Axial slice 60 of 315 of a chest CT (slice 1 is the lowest), reconstructed with the B kernel at 120 kVp; 2.00 mm slice thickness and 425 mm image width.
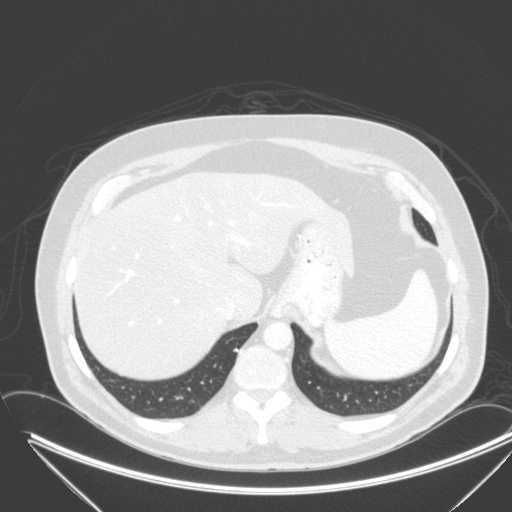
Pulmonary nodule outlined by all four readers; box left=233, top=348, right=238, bottom=352 (the union of the readers' outlines on this slice); the four outlines give a longest diameter on this slice between 4.2 and 4.5 mm. Ratings across the readers, for the whole nodule: texture 5/5 (solid) from all four readers; margin 5/5 (circumscribed) from all four readers; sphericity from 4/5 to 5/5 (round) across the four readers; calcification: solid calcification (three), absent (one); internal structure soft tissue, all four readers agreeing; subtlety from 1/5 to 5/5 across the four readers; malignancy likelihood from 1/5 to 3/5 across the four readers. Scale key (1–5): texture non-solid→solid, margin indistinct→circumscribed, sphericity linear→round, subtlety extremely subtle→obvious, malignancy likelihood highly unlikely→highly suspicious of cancer. Box edges are in pixels from the top-left corner of the image.